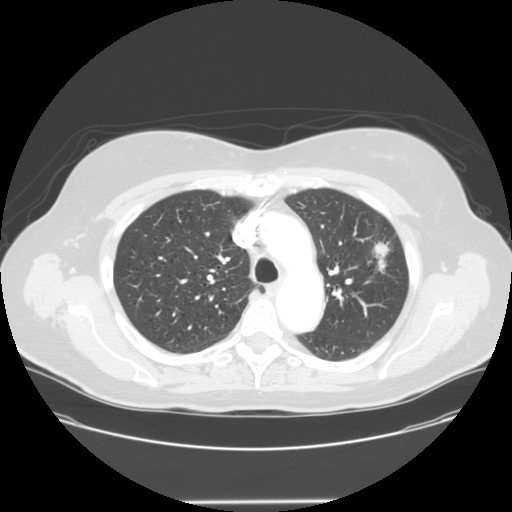
Slice 101/138 of a chest CT, counting up from the lowest; image width 400 mm, slice thickness 2.50 mm. Pulmonary nodule at left=372, top=238, right=392, bottom=275 (box = the union of the readers' outlines on this slice), outlined by all four readers; longest diameter on this slice 25.0–29.1 mm across the four outlines. The readers' ratings, as ranges where they differ, for the whole nodule: texture from 4/5 to 5/5 (solid) across the four readers; margin from 3/5 to 4/5 across the four readers; sphericity from 3/5 (ovoid) to 5/5 (round) across the four readers; calcification absent from all four readers; internal structure soft tissue from all four readers; subtlety 5/5 from all four readers; malignancy likelihood rated between 4 and 5 out of 5 by the four readers. Scale key (1–5): texture non-solid→solid, margin indistinct→circumscribed, sphericity linear→round, subtlety extremely subtle→obvious, malignancy likelihood highly unlikely→highly suspicious of cancer. Box edges are in pixels from the top-left corner of the image.
Tube voltage 120 kVp; convolution kernel STANDARD.